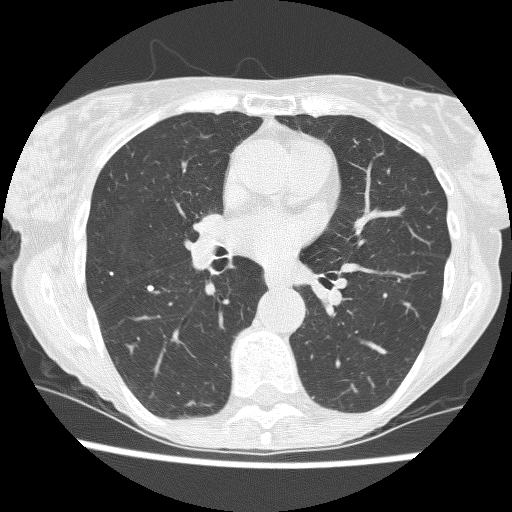
Axial slice 129 of 240 of a chest CT (slice 1 is the lowest), reconstructed with the BONE kernel at 120 kVp; 1.25 mm slice thickness and 290 mm image width.
Pulmonary nodule, outlined by one of the four readers. Box on this slice left=147, top=285, right=154, bottom=292, that reader's outline on this slice; longest diameter on this slice 4.3 mm. Ratings by that reader, for the whole nodule: texture 5/5 (solid); margin 5/5 (circumscribed); sphericity 5/5 (round); calcification solid calcification; internal structure soft tissue; subtlety 2/5; malignancy likelihood 1/5. Scale key (1–5): texture non-solid→solid, margin indistinct→circumscribed, sphericity linear→round, subtlety extremely subtle→obvious, malignancy likelihood highly unlikely→highly suspicious of cancer. Box edges are in pixels from the top-left corner of the image.